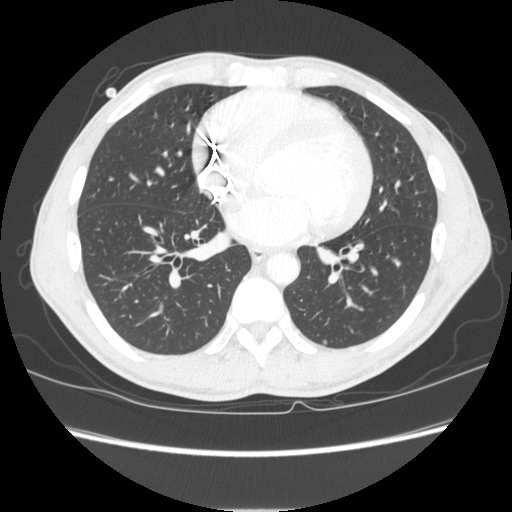
This is axial slice 118 of 261 (slice 1 is the lowest) of a chest CT; the image is 350 mm wide and the slice is 1.25 mm thick. Pulmonary nodule outlined by all four readers; box left=322, top=340, right=327, bottom=345 (the union of the readers' outlines on this slice); longest diameter on this slice 3.3 mm on average over the four outlines (2.9–4.0 mm). Ratings, by the readers' most common answer with dissent counted, for the whole nodule: texture 5/5 (solid) from all four readers; margin 5/5 (circumscribed), all four readers agreeing; sphericity 4/5 by two of four readers; the rest gave 3/5 (ovoid) (one), 5/5 (round) (one); calcification absent, all four readers agreeing; internal structure soft tissue, all four readers agreeing; subtlety split among the readers: 3/5 (two), 4/5 (two); malignancy likelihood 3/5 by three of four readers; the rest gave 2/5 (one). Scale key (1–5): texture non-solid→solid, margin indistinct→circumscribed, sphericity linear→round, subtlety extremely subtle→obvious, malignancy likelihood highly unlikely→highly suspicious of cancer. Box edges are in pixels from the top-left corner of the image.
Acquired at 120 kVp and reconstructed with the STANDARD kernel.